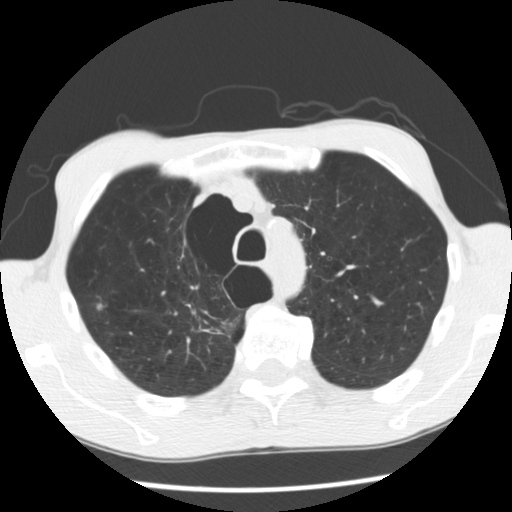
Axial chest CT slice 226 of 292 (counted from the lowest slice); tube voltage 120 kVp, convolution kernel STANDARD; slices 2.50 mm thick, image width 330 mm.
Pulmonary nodule outlined by two of the four readers; box left=96, top=303, right=103, bottom=310 (the union of the readers' outlines on this slice); median longest diameter on this slice 4.2 mm (readers' outlines 2.9–5.5 mm). Median ratings and the readers' spread, for the whole nodule: texture 4/5, both readers agreeing; margin 4/5 from both readers; median sphericity 3/5 (ovoid) (readers ranged 2/5 to 4/5); calcification absent, both readers agreeing; internal structure soft tissue from both readers; subtlety 3/5, both readers agreeing; malignancy likelihood 2.5/5 at the median of two readers, spread 2–3. Scale key (1–5): texture non-solid→solid, margin indistinct→circumscribed, sphericity linear→round, subtlety extremely subtle→obvious, malignancy likelihood highly unlikely→highly suspicious of cancer. Box edges are in pixels from the top-left corner of the image.